Axial slice 172 of 295 of a chest CT (slice 1 is the lowest), reconstructed with the STANDARD kernel at 120 kVp; 2.50 mm slice thickness and 360 mm image width.
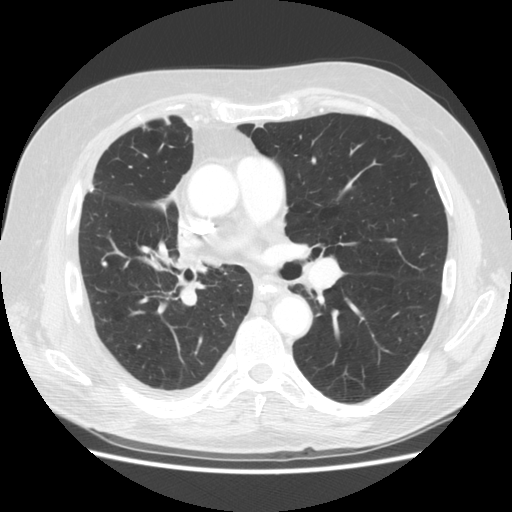
Pulmonary nodule, outlined by all four readers. Box on this slice left=100, top=261, right=108, bottom=268, the union of the readers' outlines on this slice; longest diameter on this slice 5.1 mm on average over the four outlines (3.8–6.3 mm). The readers' prevailing ratings and who disagreed, for the whole nodule: texture 5/5 (solid) from all four readers; margin 5/5 (circumscribed) from all four readers; sphericity split among the readers: 4/5 (two), 5/5 (round) (two); calcification solid calcification by three of four readers, absent (one); internal structure soft tissue, all four readers agreeing; subtlety 5/5 from all four readers; malignancy likelihood 1/5 from all four readers. Scale key (1–5): texture non-solid→solid, margin indistinct→circumscribed, sphericity linear→round, subtlety extremely subtle→obvious, malignancy likelihood highly unlikely→highly suspicious of cancer. Box edges are in pixels from the top-left corner of the image.